One axial slice (227 of 276, counting up from the lowest) of a chest CT acquired at 120 kVp with the D kernel; the image is 316 mm wide and the slice is 2.00 mm thick.
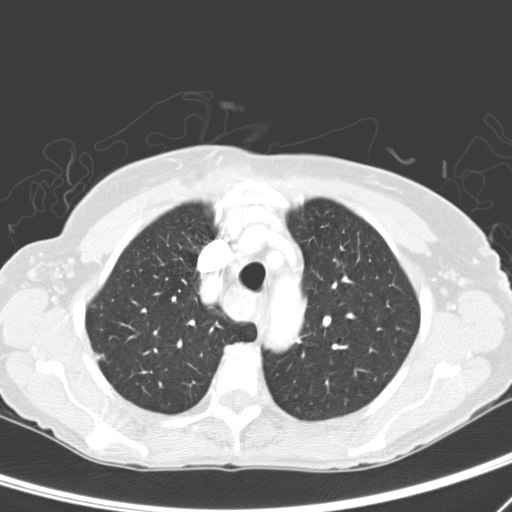
Pulmonary nodule at left=95, top=353, right=105, bottom=360 (box = the union of the readers' outlines on this slice), outlined by two of the four readers; median longest diameter on this slice 6.1 mm (readers' outlines 6.1–6.2 mm). Ratings, median across the readers with their spread, for the whole nodule: median texture 1.5/5 (readers ranged 1/5 (non-solid) to 2/5); margin 1.5/5 at the median of two readers, spread 1/5 (indistinct) to 2/5; sphericity 4/5, both readers agreeing; calcification absent from both readers; internal structure soft tissue, both readers agreeing; median subtlety 3.5/5 (readers ranged 3–4); malignancy likelihood 3/5, both readers agreeing. Scale key (1–5): texture non-solid→solid, margin indistinct→circumscribed, sphericity linear→round, subtlety extremely subtle→obvious, malignancy likelihood highly unlikely→highly suspicious of cancer. Box edges are in pixels from the top-left corner of the image.